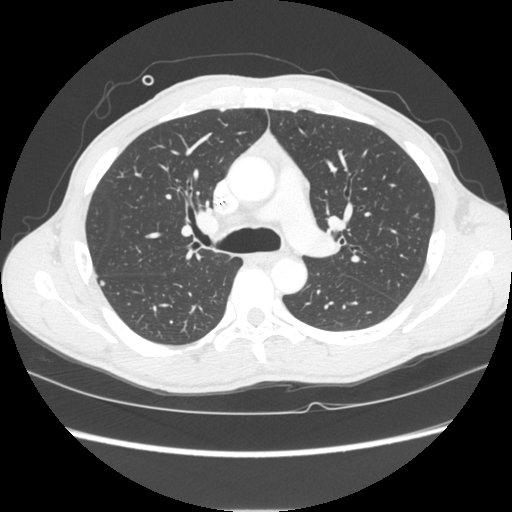
Axial chest CT slice 168 of 261 (counted from the lowest slice); 1.25 mm thick, image width 350 mm. Pulmonary nodule at left=99, top=280, right=105, bottom=286 (box = the union of the readers' outlines on this slice), outlined by two of the four readers; longest diameter on this slice 5.1 mm on average over the two outlines (4.9–5.3 mm). The readers' prevailing ratings and who disagreed, for the whole nodule: texture 5/5 (solid) from both readers; margin 5/5 (circumscribed), both readers agreeing; sphericity split among the readers: 3/5 (ovoid) (one), 4/5 (one); calcification absent from both readers; internal structure soft tissue from both readers; subtlety split among the readers: 3/5 (one), 4/5 (one); malignancy likelihood split among the readers: 2/5 (one), 3/5 (one). Scale key (1–5): texture non-solid→solid, margin indistinct→circumscribed, sphericity linear→round, subtlety extremely subtle→obvious, malignancy likelihood highly unlikely→highly suspicious of cancer. Box edges are in pixels from the top-left corner of the image.
Tube voltage 120 kVp; convolution kernel STANDARD.